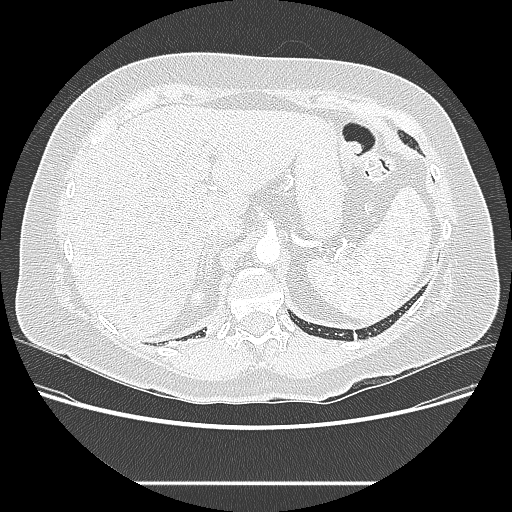
Axial chest CT slice 36 of 238 (counted from the lowest slice); 1.25 mm thick, image width 380 mm. Pulmonary nodule, outlined by three of the four readers, one of them on this slice. Box on this slice left=207, top=320, right=217, bottom=334, the one reader's outline on this slice; longest diameter on this slice 12.8 mm. Ratings, median across the readers with their spread, for the whole nodule: texture 5/5 (solid) from all three readers; median margin 5/5 (circumscribed) (readers ranged 4/5 to 5/5 (circumscribed)); sphericity 3/5 (ovoid), all three readers agreeing; calcification absent, all three readers agreeing; internal structure soft tissue from all three readers; median subtlety 3/5 (readers ranged 3–4); malignancy likelihood 3/5 from all three readers. Scale key (1–5): texture non-solid→solid, margin indistinct→circumscribed, sphericity linear→round, subtlety extremely subtle→obvious, malignancy likelihood highly unlikely→highly suspicious of cancer. Box edges are in pixels from the top-left corner of the image.
Scan settings: 120 kVp, LUNG reconstruction kernel.